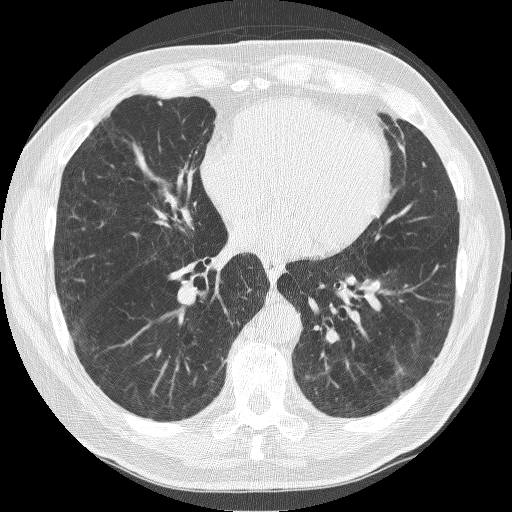
Slice 96/237 of a chest CT, counting up from the lowest; image width 340 mm, slice thickness 1.25 mm. Pulmonary nodule, outlined by two of the four readers. Box on this slice left=155, top=99, right=163, bottom=106, the union of the readers' outlines on this slice; median longest diameter on this slice 5.2 mm (readers' outlines 4.3–6.1 mm). Ratings, median across the readers with their spread, for the whole nodule: texture 5/5 (solid) from both readers; margin 4.5/5 at the median of two readers, spread 4/5 to 5/5 (circumscribed); sphericity 3/5 (ovoid) at the median of two readers, spread 2/5 to 4/5; calcification absent, both readers agreeing; internal structure soft tissue, both readers agreeing; subtlety 4.5/5 at the median of two readers, spread 4–5; malignancy likelihood 3/5, both readers agreeing. Scale key (1–5): texture non-solid→solid, margin indistinct→circumscribed, sphericity linear→round, subtlety extremely subtle→obvious, malignancy likelihood highly unlikely→highly suspicious of cancer. Box edges are in pixels from the top-left corner of the image.
Acquired at 120 kVp and reconstructed with the BONE kernel.